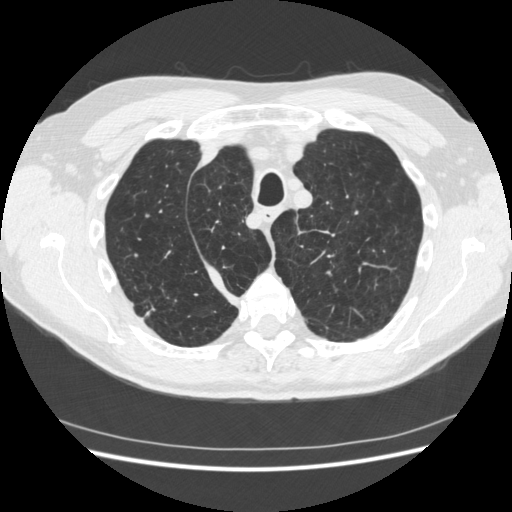
Axial chest CT slice 370 of 481 (counted from the lowest slice); tube voltage 120 kVp, convolution kernel STANDARD; slices 1.25 mm thick, image width 360 mm.
Pulmonary nodule at left=141, top=299, right=156, bottom=318 (box = the union of the readers' outlines on this slice), outlined by all four readers, three of them on this slice; longest diameter on this slice 5.1–13.5 mm across the three outlines. The readers' ratings, as ranges where they differ, for the whole nodule: texture from 4/5 to 5/5 (solid) across the four readers; margin from 1/5 (indistinct) to 4/5 across the four readers; sphericity from 2/5 to 5/5 (round) across the four readers; calcification absent from all four readers; internal structure soft tissue from all four readers; subtlety 5/5 from all four readers; malignancy likelihood from 4/5 to 5/5 across the four readers. Scale key (1–5): texture non-solid→solid, margin indistinct→circumscribed, sphericity linear→round, subtlety extremely subtle→obvious, malignancy likelihood highly unlikely→highly suspicious of cancer. Box edges are in pixels from the top-left corner of the image.